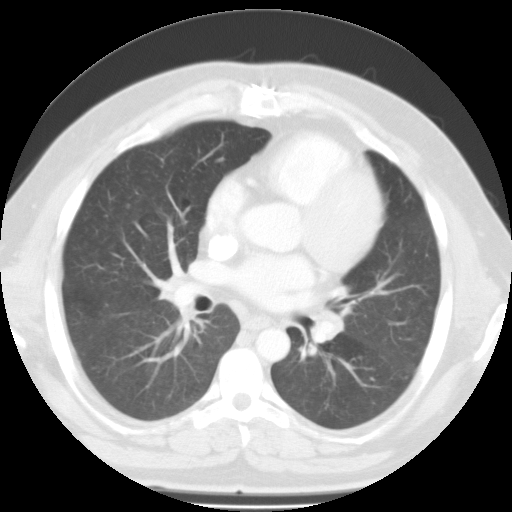
Chest CT, axial plane, 135 kVp, kernel FC01. Slice 58/99 from the bottom of the scan; thickness 3.00 mm; image width 357 mm.
Pulmonary nodule outlined by one of the four readers; box left=125, top=203, right=131, bottom=209 (that reader's outline on this slice); longest diameter on this slice 4.7 mm. That reader's ratings, for the whole nodule: texture 3/5 (part-solid); margin 3/5; sphericity 2/5; calcification absent; internal structure soft tissue; subtlety 2/5; malignancy likelihood 3/5. Scale key (1–5): texture non-solid→solid, margin indistinct→circumscribed, sphericity linear→round, subtlety extremely subtle→obvious, malignancy likelihood highly unlikely→highly suspicious of cancer. Box edges are in pixels from the top-left corner of the image.